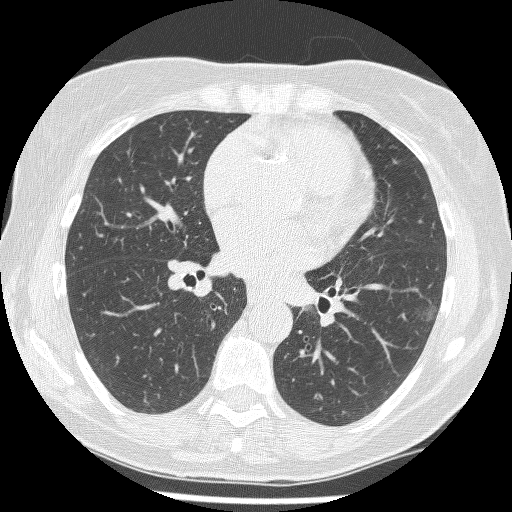
Axial chest CT slice 123 of 241 (counted from the lowest slice); tube voltage 120 kVp, convolution kernel BONE; slices 1.25 mm thick, image width 302 mm.
Pulmonary nodule at left=414, top=302, right=437, bottom=323 (box = the union of the readers' outlines on this slice), outlined by three of the four readers; longest diameter on this slice 15.3 mm on average over the three outlines (14.4–15.9 mm). The readers' prevailing ratings and who disagreed, for the whole nodule: most readers (two of three) put texture at 1/5 (non-solid), others 2/5 (one); margin split among the readers: 1/5 (indistinct) (one), 2/5 (one), 3/5 (one); most readers (two of three) put sphericity at 3/5 (ovoid), others 4/5 (one); calcification absent, all three readers agreeing; internal structure soft tissue, all three readers agreeing; subtlety split among the readers: 2/5 (one), 3/5 (one), 4/5 (one); malignancy likelihood 3/5 by two of three readers; the rest gave 4/5 (one). Scale key (1–5): texture non-solid→solid, margin indistinct→circumscribed, sphericity linear→round, subtlety extremely subtle→obvious, malignancy likelihood highly unlikely→highly suspicious of cancer. Box edges are in pixels from the top-left corner of the image.